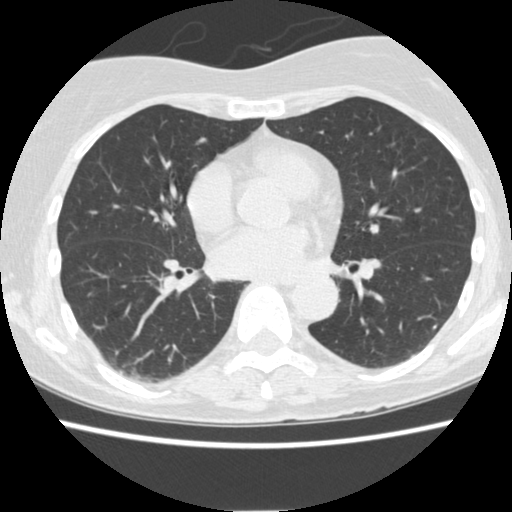
Chest CT, axial plane, 120 kVp, kernel STANDARD. Slice 205/484 from the bottom of the scan; thickness 1.25 mm; image width 320 mm.
Pulmonary nodule outlined by one of the four readers; box left=432, top=326, right=437, bottom=329 (that reader's outline on this slice); longest diameter on this slice 3.2 mm. That reader's ratings, for the whole nodule: texture 5/5 (solid); margin 5/5 (circumscribed); sphericity 4/5; calcification solid calcification; internal structure soft tissue; subtlety 5/5; malignancy likelihood 1/5. Scale key (1–5): texture non-solid→solid, margin indistinct→circumscribed, sphericity linear→round, subtlety extremely subtle→obvious, malignancy likelihood highly unlikely→highly suspicious of cancer. Box edges are in pixels from the top-left corner of the image.